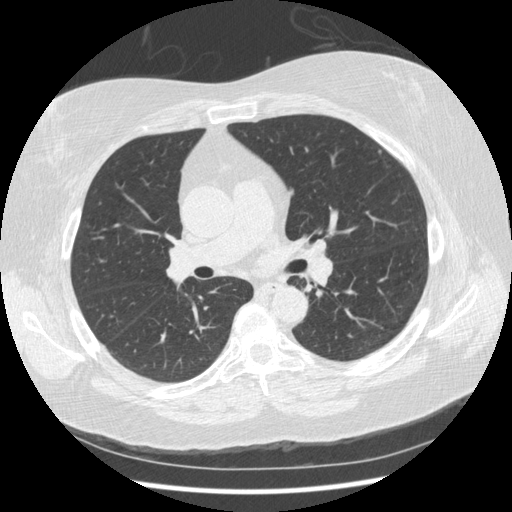
Slice 239/436 of a chest CT, counting up from the lowest; image width 360 mm, slice thickness 1.25 mm. Pulmonary nodule outlined by one of the four readers; box left=378, top=150, right=381, bottom=154 (that reader's outline on this slice); longest diameter on this slice 3.1 mm. Ratings by that reader, for the whole nodule: texture 5/5 (solid); margin 5/5 (circumscribed); sphericity 5/5 (round); calcification absent; internal structure soft tissue; subtlety 5/5; malignancy likelihood 2/5. Scale key (1–5): texture non-solid→solid, margin indistinct→circumscribed, sphericity linear→round, subtlety extremely subtle→obvious, malignancy likelihood highly unlikely→highly suspicious of cancer. Box edges are in pixels from the top-left corner of the image.
Tube voltage 120 kVp; convolution kernel STANDARD.